Axial slice 103 of 145 of a chest CT (slice 1 is the lowest), reconstructed with the STANDARD kernel at 120 kVp; 2.50 mm slice thickness and 400 mm image width.
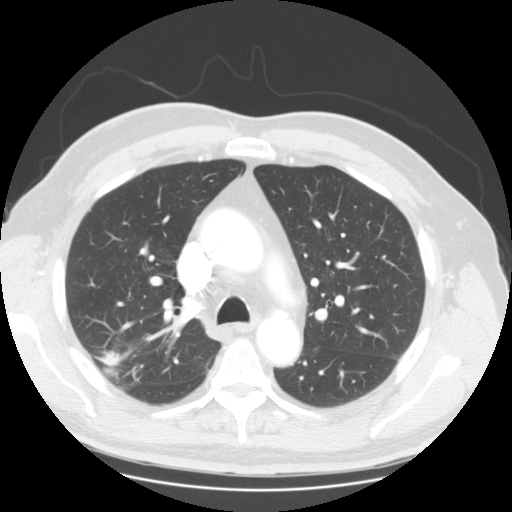
Pulmonary nodule at left=101, top=352, right=120, bottom=368 (box = the union of the readers' outlines on this slice), outlined by three of the four readers, two of them on this slice; the two outlines give a longest diameter on this slice between 14.6 and 15.0 mm. Ratings across the readers, for the whole nodule: texture from 4/5 to 5/5 (solid) across the three readers; margin from 2/5 to 4/5 across the three readers; sphericity from 2/5 to 5/5 (round) across the three readers; calcification absent, all three readers agreeing; internal structure soft tissue, all three readers agreeing; subtlety 5/5 from all three readers; malignancy likelihood rated between 3 and 5 out of 5 by the three readers. Scale key (1–5): texture non-solid→solid, margin indistinct→circumscribed, sphericity linear→round, subtlety extremely subtle→obvious, malignancy likelihood highly unlikely→highly suspicious of cancer. Box edges are in pixels from the top-left corner of the image.